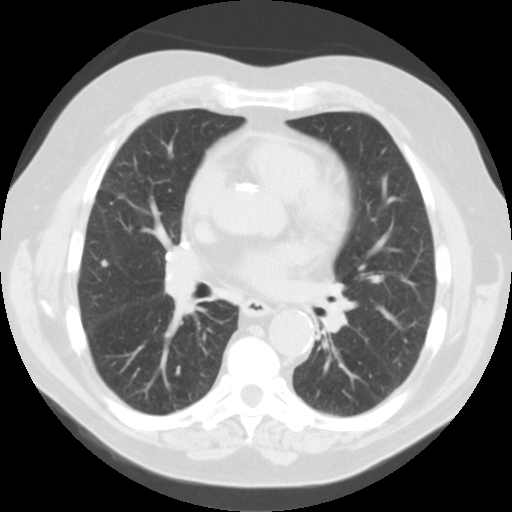
One axial slice (63 of 115, counting up from the lowest) of a chest CT acquired at 135 kVp with the FC01 kernel; the image is 369 mm wide and the slice is 3.00 mm thick.
Pulmonary nodule, outlined by three of the four readers. Box on this slice left=101, top=259, right=108, bottom=268, the union of the readers' outlines on this slice; longest diameter on this slice 6.5 mm on average over the three outlines (6.2–6.8 mm). Ratings, by the readers' most common answer with dissent counted, for the whole nodule: texture split among the readers: 3/5 (part-solid) (one), 4/5 (one), 5/5 (solid) (one); margin 4/5 by two of three readers; the rest gave 3/5 (one); sphericity 5/5 (round) by two of three readers; the rest gave 3/5 (ovoid) (one); calcification absent, all three readers agreeing; internal structure soft tissue from all three readers; subtlety split among the readers: 3/5 (one), 4/5 (one), 5/5 (one); malignancy likelihood 3/5 by two of three readers; the rest gave 2/5 (one). Scale key (1–5): texture non-solid→solid, margin indistinct→circumscribed, sphericity linear→round, subtlety extremely subtle→obvious, malignancy likelihood highly unlikely→highly suspicious of cancer. Box edges are in pixels from the top-left corner of the image.